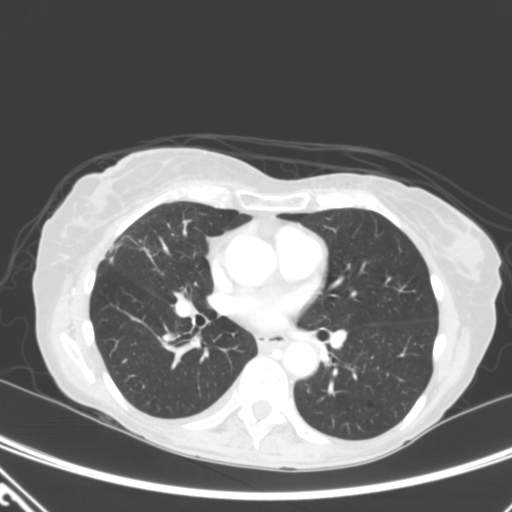
Chest CT, axial plane, 120 kVp, kernel B. Slice 173/320 from the bottom of the scan; thickness 2.00 mm; image width 339 mm.
Pulmonary nodule, outlined by all four readers, one of them on this slice. Box on this slice left=106, top=243, right=114, bottom=253, the one reader's outline on this slice; longest diameter on this slice 8.5 mm. The readers' prevailing ratings and who disagreed, for the whole nodule: texture 5/5 (solid), all four readers agreeing; margin 4/5 by two of four readers; the rest gave 3/5 (one), 5/5 (circumscribed) (one); sphericity 3/5 (ovoid) by two of four readers; the rest gave 4/5 (one), 5/5 (round) (one); calcification absent from all four readers; internal structure soft tissue from all four readers; subtlety 5/5 from all four readers; malignancy likelihood 5/5 by two of four readers; the rest gave 2/5 (one), 4/5 (one). Scale key (1–5): texture non-solid→solid, margin indistinct→circumscribed, sphericity linear→round, subtlety extremely subtle→obvious, malignancy likelihood highly unlikely→highly suspicious of cancer. Box edges are in pixels from the top-left corner of the image.